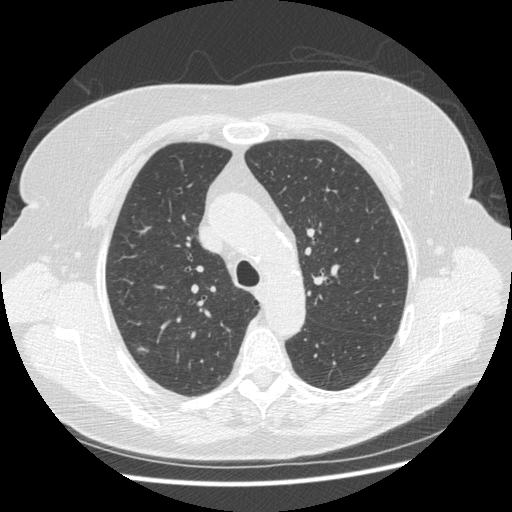
Axial chest CT slice 304 of 413 (counted from the lowest slice); 1.25 mm thick, image width 360 mm. Pulmonary nodule outlined by three of the four readers; box left=136, top=346, right=148, bottom=353 (the union of the readers' outlines on this slice); longest diameter on this slice 7.9 mm on average over the three outlines (7.3–8.7 mm). The readers' prevailing ratings and who disagreed, for the whole nodule: texture split among the readers: 2/5 (one), 3/5 (part-solid) (one), 5/5 (solid) (one); margin split among the readers: 1/5 (indistinct) (one), 2/5 (one), 4/5 (one); sphericity 4/5 by two of three readers; the rest gave 3/5 (ovoid) (one); calcification absent, all three readers agreeing; internal structure soft tissue, all three readers agreeing; most readers (two of three) put subtlety at 4/5, others 5/5 (one); malignancy likelihood 4/5 from all three readers. Scale key (1–5): texture non-solid→solid, margin indistinct→circumscribed, sphericity linear→round, subtlety extremely subtle→obvious, malignancy likelihood highly unlikely→highly suspicious of cancer. Box edges are in pixels from the top-left corner of the image.
Scan settings: 120 kVp, STANDARD reconstruction kernel.